Axial chest CT slice 65 of 161 (counted from the lowest slice); tube voltage 120 kVp, convolution kernel B30f; slices 2.00 mm thick, image width 300 mm.
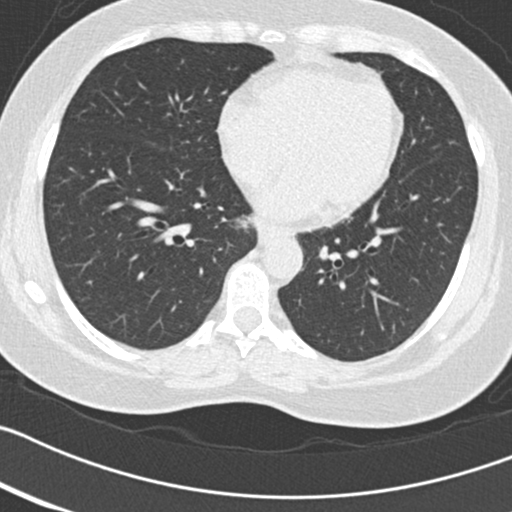
No nodule 3 mm or larger was outlined here by any reader.